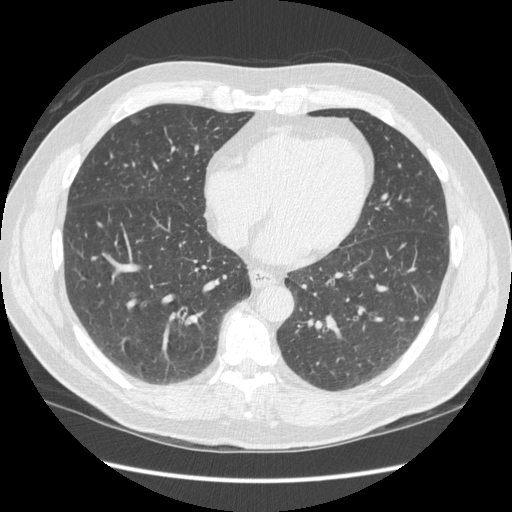
Chest CT, axial plane, 120 kVp, kernel STANDARD. Slice 169/449 from the bottom of the scan; thickness 1.25 mm; image width 380 mm.
Pulmonary nodule at left=414, top=316, right=418, bottom=320 (box = that reader's outline on this slice), outlined by one of the four readers; longest diameter on this slice 3.7 mm. That reader's ratings, for the whole nodule: texture 5/5 (solid); margin 5/5 (circumscribed); sphericity 5/5 (round); calcification absent; internal structure soft tissue; subtlety 2/5; malignancy likelihood 2/5. Scale key (1–5): texture non-solid→solid, margin indistinct→circumscribed, sphericity linear→round, subtlety extremely subtle→obvious, malignancy likelihood highly unlikely→highly suspicious of cancer. Box edges are in pixels from the top-left corner of the image.